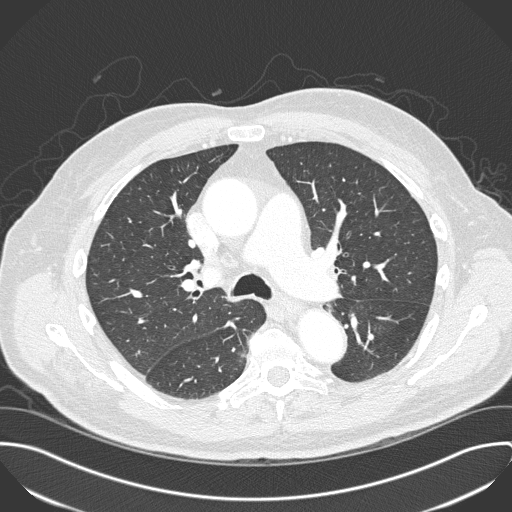
Axial slice 209 of 330 of a chest CT (slice 1 is the lowest), reconstructed with the B45f kernel at 120 kVp; 1.00 mm slice thickness and 390 mm image width.
None of the four readers outlined a nodule of 3 mm or more on this slice.